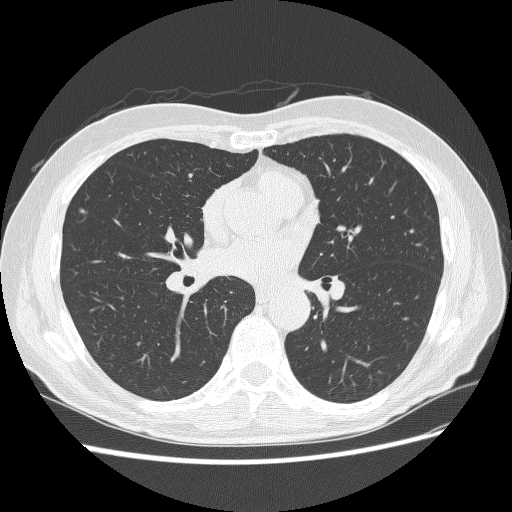
One axial slice (139 of 280, counting up from the lowest) of a chest CT acquired at 120 kVp with the BONE kernel; the image is 360 mm wide and the slice is 1.25 mm thick.
Pulmonary nodule at left=79, top=208, right=86, bottom=214 (box = the union of the readers' outlines on this slice), outlined by three of the four readers; median longest diameter on this slice 5.1 mm (readers' outlines 4.4–5.4 mm). Ratings, median across the readers with their spread, for the whole nodule: texture 5/5 (solid), all three readers agreeing; median margin 4/5 (readers ranged 3/5 to 4/5); median sphericity 3/5 (ovoid) (readers ranged 2/5 to 3/5 (ovoid)); calcification absent from all three readers; internal structure soft tissue, all three readers agreeing; subtlety 4/5 at the median of three readers, spread 3–5; median malignancy likelihood 3/5 (readers ranged 3–4). Scale key (1–5): texture non-solid→solid, margin indistinct→circumscribed, sphericity linear→round, subtlety extremely subtle→obvious, malignancy likelihood highly unlikely→highly suspicious of cancer. Box edges are in pixels from the top-left corner of the image.